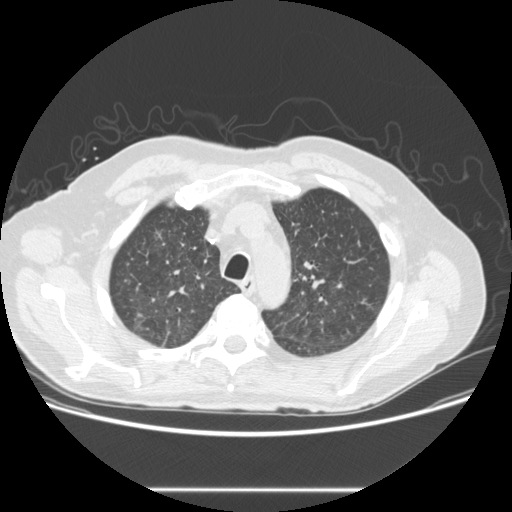
One axial slice (206 of 273, counting up from the lowest) of a chest CT acquired at 120 kVp with the STANDARD kernel; the image is 379 mm wide and the slice is 1.25 mm thick.
Pulmonary nodule outlined by all four readers, two of them on this slice; box left=138, top=314, right=142, bottom=317 (the union of the readers' outlines on this slice); median longest diameter on this slice 2.4 mm (readers' outlines 1.0–3.7 mm). Ratings, median across the readers with their spread, for the whole nodule: texture 4.5/5 at the median of four readers, spread 4/5 to 5/5 (solid); margin 3.5/5 at the median of four readers, spread 2/5 to 4/5; median sphericity 3.5/5 (readers ranged 3/5 (ovoid) to 4/5); calcification absent, all four readers agreeing; internal structure soft tissue, all four readers agreeing; subtlety 4/5 at the median of four readers, spread 3–4; malignancy likelihood 3.5/5 at the median of four readers, spread 3–5. Scale key (1–5): texture non-solid→solid, margin indistinct→circumscribed, sphericity linear→round, subtlety extremely subtle→obvious, malignancy likelihood highly unlikely→highly suspicious of cancer. Box edges are in pixels from the top-left corner of the image.